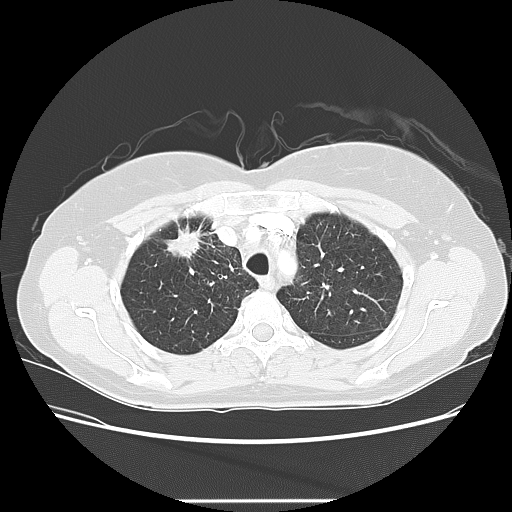
Axial chest CT slice 108 of 130 (counted from the lowest slice); tube voltage 120 kVp, convolution kernel LUNG; slices 2.50 mm thick, image width 360 mm.
Pulmonary nodule at left=161, top=224, right=207, bottom=260 (box = the union of the readers' outlines on this slice), outlined by three of the four readers; longest diameter on this slice 28.1 mm on average over the three outlines (24.2–30.5 mm). Ratings, by the readers' most common answer with dissent counted, for the whole nodule: texture 5/5 (solid) by two of three readers; the rest gave 4/5 (one); margin split among the readers: 3/5 (one), 4/5 (one), 5/5 (circumscribed) (one); sphericity split among the readers: 3/5 (ovoid) (one), 4/5 (one), 5/5 (round) (one); calcification absent from all three readers; internal structure soft tissue from all three readers; subtlety 5/5, all three readers agreeing; malignancy likelihood 5/5 by two of three readers; the rest gave 4/5 (one). Scale key (1–5): texture non-solid→solid, margin indistinct→circumscribed, sphericity linear→round, subtlety extremely subtle→obvious, malignancy likelihood highly unlikely→highly suspicious of cancer. Box edges are in pixels from the top-left corner of the image.